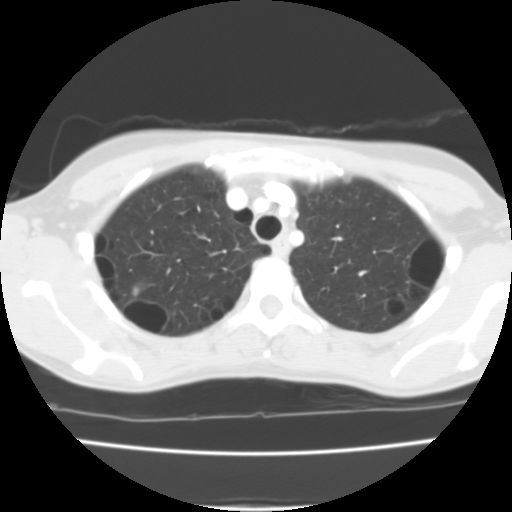
This is axial slice 89 of 112 (slice 1 is the lowest) of a chest CT; the image is 293 mm wide and the slice is 3.00 mm thick. Pulmonary nodule outlined by all four readers; box left=131, top=285, right=140, bottom=298 (the union of the readers' outlines on this slice); median longest diameter on this slice 5.7 mm (readers' outlines 5.1–7.6 mm). Ratings, median across the readers with their spread, for the whole nodule: texture 5/5 (solid) from all four readers; margin 4.5/5 at the median of four readers, spread 4/5 to 5/5 (circumscribed); sphericity 4.5/5 at the median of four readers, spread 4/5 to 5/5 (round); calcification absent, all four readers agreeing; internal structure soft tissue, all four readers agreeing; subtlety 5/5, all four readers agreeing; malignancy likelihood 3/5 at the median of four readers, spread 3–5. Scale key (1–5): texture non-solid→solid, margin indistinct→circumscribed, sphericity linear→round, subtlety extremely subtle→obvious, malignancy likelihood highly unlikely→highly suspicious of cancer. Box edges are in pixels from the top-left corner of the image.
Tube voltage 135 kVp; convolution kernel FC01.